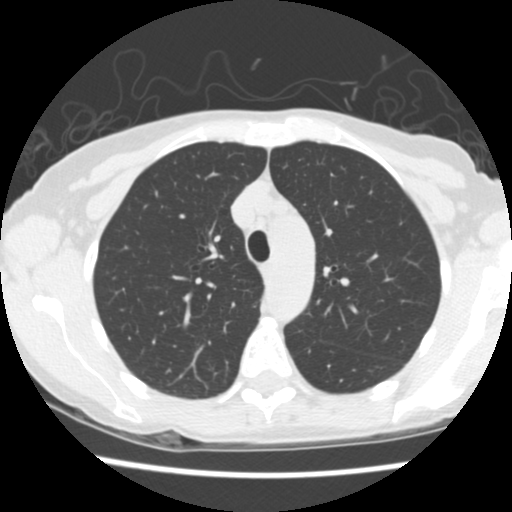
Slice 121/163 of a chest CT, counting up from the lowest; image width 300 mm, slice thickness 2.50 mm. This slice carries no reader outline of a nodule 3 mm or larger.
Scan settings: 120 kVp, STANDARD reconstruction kernel.